One axial slice (309 of 375, counting up from the lowest) of a chest CT acquired at 120 kVp with the STANDARD kernel; the image is 320 mm wide and the slice is 1.25 mm thick.
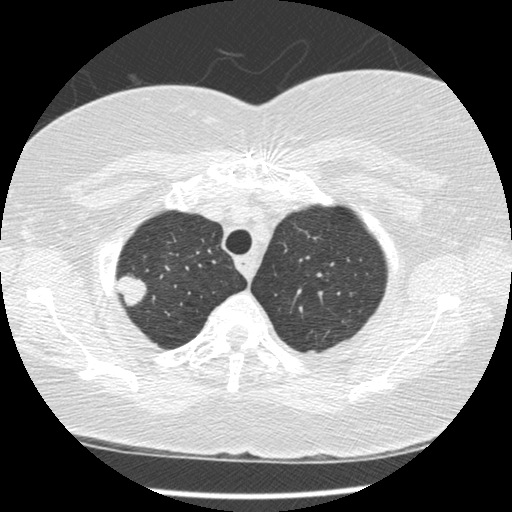
Pulmonary nodule outlined by all four readers; box left=114, top=273, right=148, bottom=309 (the union of the readers' outlines on this slice); longest diameter on this slice 19.3–22.6 mm across the four outlines. The readers' ratings, as ranges where they differ, for the whole nodule: texture from 4/5 to 5/5 (solid) across the four readers; margin from 3/5 to 5/5 (circumscribed) across the four readers; sphericity from 2/5 to 5/5 (round) across the four readers; calcification absent from all four readers; internal structure soft tissue, all four readers agreeing; subtlety 5/5 from all four readers; malignancy likelihood from 3/5 to 5/5 across the four readers. Scale key (1–5): texture non-solid→solid, margin indistinct→circumscribed, sphericity linear→round, subtlety extremely subtle→obvious, malignancy likelihood highly unlikely→highly suspicious of cancer. Box edges are in pixels from the top-left corner of the image.